Axial slice 477 of 519 of a chest CT (slice 1 is the lowest), reconstructed with the STANDARD kernel at 120 kVp; 1.25 mm slice thickness and 330 mm image width.
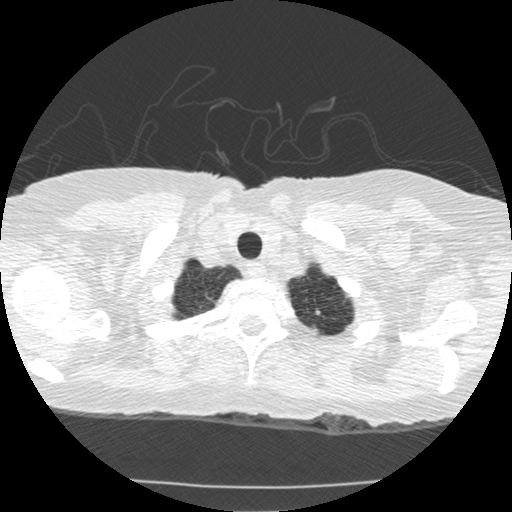
Pulmonary nodule, outlined by two of the four readers. Box on this slice left=315, top=310, right=321, bottom=315, the union of the readers' outlines on this slice; longest diameter on this slice 4.2 mm on average over the two outlines (4.1–4.3 mm). The readers' prevailing ratings and who disagreed, for the whole nodule: texture 5/5 (solid), both readers agreeing; margin split among the readers: 4/5 (one), 5/5 (circumscribed) (one); sphericity 4/5, both readers agreeing; calcification absent, both readers agreeing; internal structure soft tissue, both readers agreeing; subtlety 5/5, both readers agreeing; malignancy likelihood split among the readers: 2/5 (one), 3/5 (one). Scale key (1–5): texture non-solid→solid, margin indistinct→circumscribed, sphericity linear→round, subtlety extremely subtle→obvious, malignancy likelihood highly unlikely→highly suspicious of cancer. Box edges are in pixels from the top-left corner of the image.